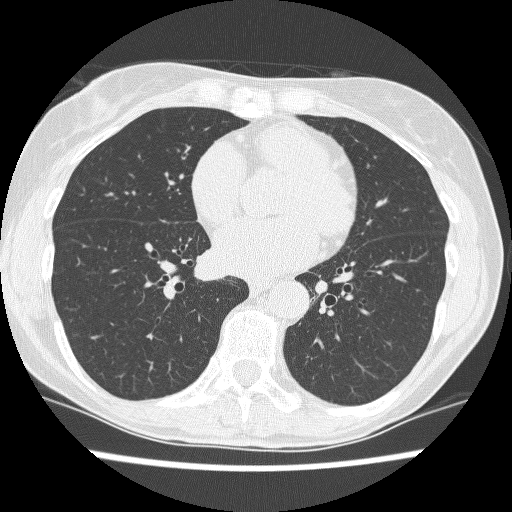
One axial slice (99 of 241, counting up from the lowest) of a chest CT acquired at 120 kVp with the BONE kernel; the image is 300 mm wide and the slice is 1.25 mm thick.
The readers outlined no nodule of 3 mm or more on this slice.